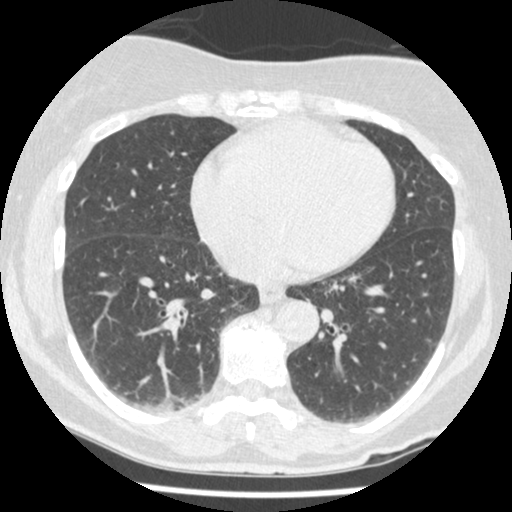
Axial chest CT slice 198 of 465 (counted from the lowest slice); 1.25 mm thick, image width 300 mm. None of the four readers outlined a nodule of 3 mm or more on this slice.
Tube voltage 120 kVp; convolution kernel STANDARD.